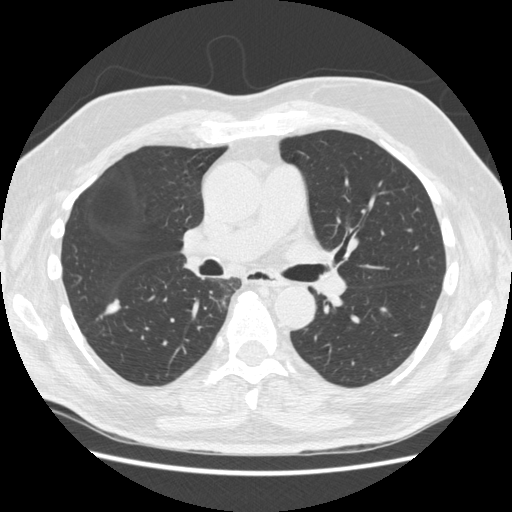
Axial slice 295 of 557 of a chest CT (slice 1 is the lowest), reconstructed with the STANDARD kernel at 120 kVp; 1.25 mm slice thickness and 360 mm image width.
Pulmonary nodule, outlined by all four readers. Box on this slice left=103, top=298, right=121, bottom=316, the union of the readers' outlines on this slice; longest diameter on this slice 15.0 mm on average over the four outlines (14.5–15.5 mm). The readers' prevailing ratings and who disagreed, for the whole nodule: texture 5/5 (solid) by three of four readers; the rest gave 4/5 (one); margin 3/5 by two of four readers; the rest gave 4/5 (one), 5/5 (circumscribed) (one); sphericity 3/5 (ovoid) by three of four readers; the rest gave 2/5 (one); calcification absent, all four readers agreeing; internal structure soft tissue from all four readers; most readers (three of four) put subtlety at 5/5, others 4/5 (one); malignancy likelihood 4/5 by two of four readers; the rest gave 2/5 (one), 5/5 (one). Scale key (1–5): texture non-solid→solid, margin indistinct→circumscribed, sphericity linear→round, subtlety extremely subtle→obvious, malignancy likelihood highly unlikely→highly suspicious of cancer. Box edges are in pixels from the top-left corner of the image.